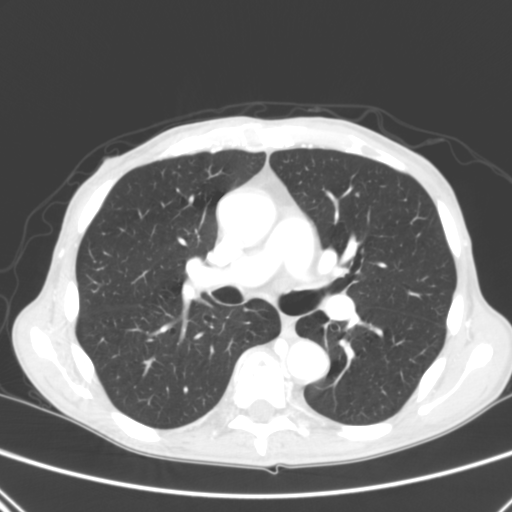
Axial chest CT slice 167 of 290 (counted from the lowest slice); tube voltage 120 kVp, convolution kernel B; slices 2.00 mm thick, image width 327 mm.
Pulmonary nodule outlined by one of the four readers; box left=355, top=193, right=359, bottom=197 (that reader's outline on this slice); longest diameter on this slice 3.2 mm. Ratings by that reader, for the whole nodule: texture 5/5 (solid); margin 5/5 (circumscribed); sphericity 4/5; calcification absent; internal structure soft tissue; subtlety 5/5; malignancy likelihood 3/5. Scale key (1–5): texture non-solid→solid, margin indistinct→circumscribed, sphericity linear→round, subtlety extremely subtle→obvious, malignancy likelihood highly unlikely→highly suspicious of cancer. Box edges are in pixels from the top-left corner of the image.